Axial slice 131 of 605 of a chest CT (slice 1 is the lowest), reconstructed with the STANDARD kernel at 120 kVp; 1.25 mm slice thickness and 360 mm image width.
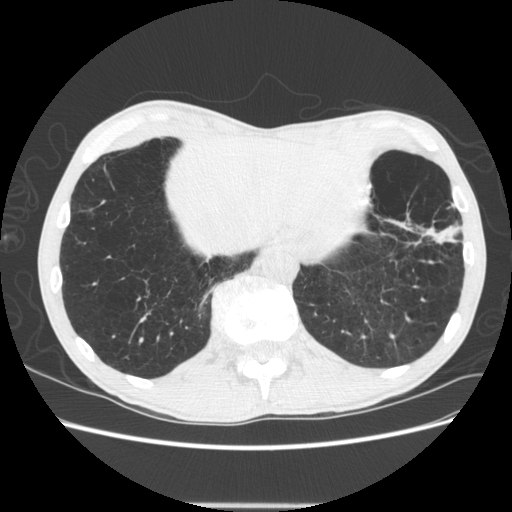
Pulmonary nodule at left=436, top=225, right=462, bottom=242 (box = that reader's outline on this slice), outlined by one of the four readers; longest diameter on this slice 20.8 mm. That reader's ratings, for the whole nodule: texture 4/5; margin 4/5; sphericity 2/5; calcification absent; internal structure soft tissue; subtlety 5/5; malignancy likelihood 4/5. Scale key (1–5): texture non-solid→solid, margin indistinct→circumscribed, sphericity linear→round, subtlety extremely subtle→obvious, malignancy likelihood highly unlikely→highly suspicious of cancer. Box edges are in pixels from the top-left corner of the image.